Axial chest CT slice 285 of 477 (counted from the lowest slice); tube voltage 120 kVp, convolution kernel STANDARD; slices 1.25 mm thick, image width 340 mm.
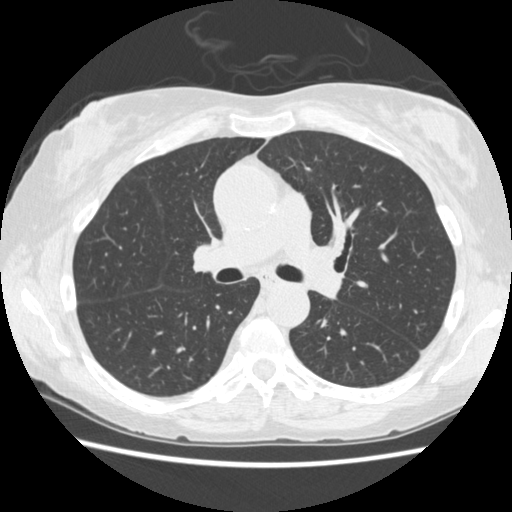
No nodule 3 mm or larger was outlined here by any reader.